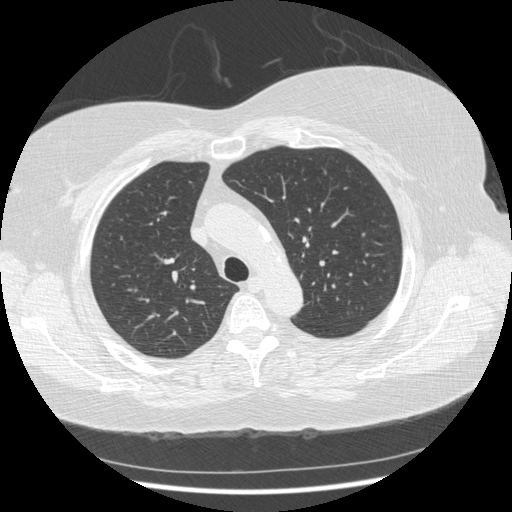
This is axial slice 318 of 436 (slice 1 is the lowest) of a chest CT; the image is 360 mm wide and the slice is 1.25 mm thick. This slice carries no reader outline of a nodule 3 mm or larger.
Tube voltage 120 kVp; convolution kernel STANDARD.